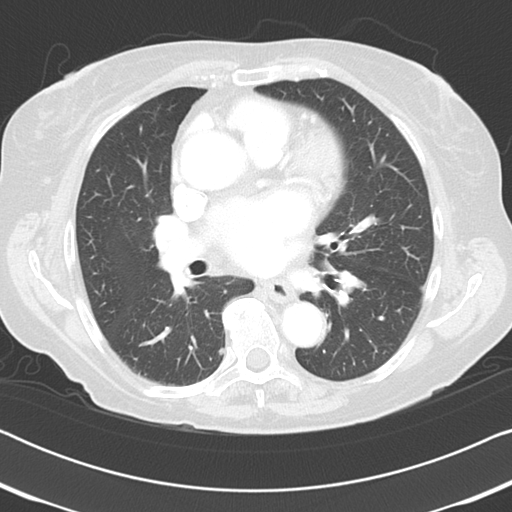
Axial chest CT slice 57 of 96 (counted from the lowest slice); 3.00 mm thick, image width 330 mm. Pulmonary nodule at left=218, top=347, right=224, bottom=356 (box = the union of the readers' outlines on this slice), outlined by three of the four readers; longest diameter on this slice 5.8 mm on average over the three outlines (5.5–6.3 mm). Ratings, by the readers' most common answer with dissent counted, for the whole nodule: texture 5/5 (solid) from all three readers; margin 5/5 (circumscribed) by two of three readers; the rest gave 4/5 (one); most readers (two of three) put sphericity at 5/5 (round), others 3/5 (ovoid) (one); calcification absent from all three readers; internal structure soft tissue from all three readers; most readers (two of three) put subtlety at 3/5, others 5/5 (one); most readers (two of three) put malignancy likelihood at 3/5, others 2/5 (one). Scale key (1–5): texture non-solid→solid, margin indistinct→circumscribed, sphericity linear→round, subtlety extremely subtle→obvious, malignancy likelihood highly unlikely→highly suspicious of cancer. Box edges are in pixels from the top-left corner of the image.
Tube voltage 120 kVp; convolution kernel B45f.